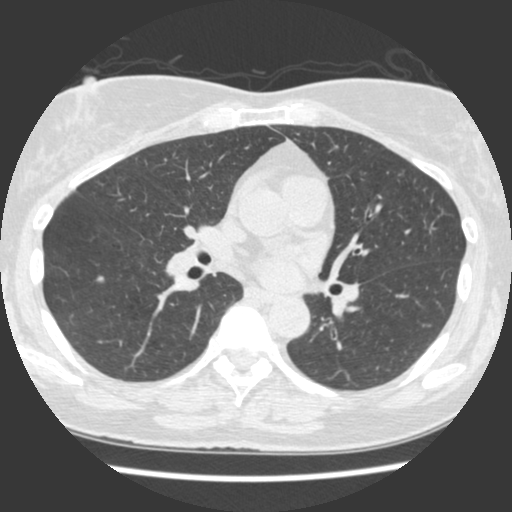
This is axial slice 200 of 429 (slice 1 is the lowest) of a chest CT; the image is 300 mm wide and the slice is 1.25 mm thick. Pulmonary nodule outlined by all four readers; box left=92, top=275, right=105, bottom=284 (the union of the readers' outlines on this slice); longest diameter on this slice 5.2–7.2 mm across the four outlines. The readers' ratings, as ranges where they differ, for the whole nodule: texture from 4/5 to 5/5 (solid) across the four readers; margin from 3/5 to 5/5 (circumscribed) across the four readers; sphericity from 2/5 to 4/5 across the four readers; calcification absent, all four readers agreeing; internal structure soft tissue, all four readers agreeing; subtlety from 3/5 to 5/5 across the four readers; malignancy likelihood rated between 2 and 4 out of 5 by the four readers. Scale key (1–5): texture non-solid→solid, margin indistinct→circumscribed, sphericity linear→round, subtlety extremely subtle→obvious, malignancy likelihood highly unlikely→highly suspicious of cancer. Box edges are in pixels from the top-left corner of the image.
Acquired at 120 kVp and reconstructed with the STANDARD kernel.